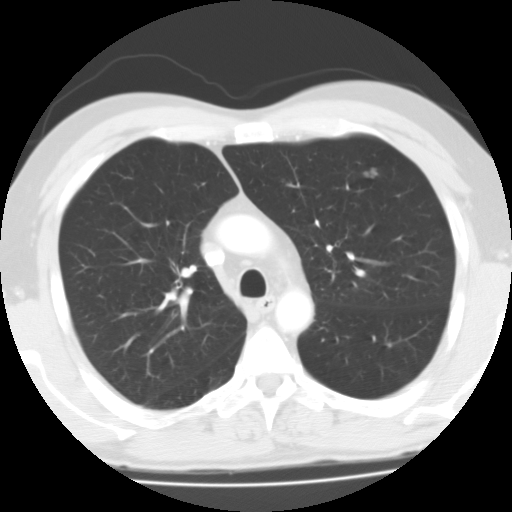
Axial chest CT slice 94 of 127 (counted from the lowest slice); tube voltage 135 kVp, convolution kernel FC01; slices 3.00 mm thick, image width 347 mm.
Pulmonary nodule, outlined by all four readers. Box on this slice left=360, top=167, right=379, bottom=179, the union of the readers' outlines on this slice; longest diameter on this slice 10.2 mm on average over the four outlines (8.2–12.4 mm). Ratings, by the readers' most common answer with dissent counted, for the whole nodule: texture 5/5 (solid) from all four readers; most readers (three of four) put margin at 4/5, others 5/5 (circumscribed) (one); sphericity 4/5 by two of four readers; the rest gave 3/5 (ovoid) (one), 5/5 (round) (one); calcification absent from all four readers; internal structure soft tissue, all four readers agreeing; subtlety 5/5 from all four readers; malignancy likelihood 4/5 by two of four readers; the rest gave 3/5 (one), 5/5 (one). Scale key (1–5): texture non-solid→solid, margin indistinct→circumscribed, sphericity linear→round, subtlety extremely subtle→obvious, malignancy likelihood highly unlikely→highly suspicious of cancer. Box edges are in pixels from the top-left corner of the image.